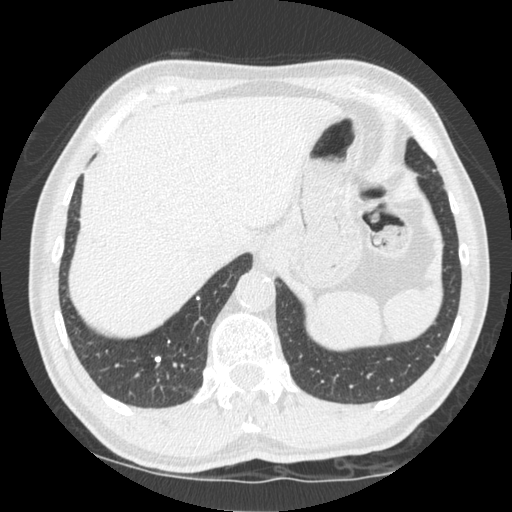
One axial slice (94 of 535, counting up from the lowest) of a chest CT acquired at 120 kVp with the STANDARD kernel; the image is 340 mm wide and the slice is 1.25 mm thick.
Pulmonary nodule, outlined by all four readers. Box on this slice left=154, top=356, right=162, bottom=363, the union of the readers' outlines on this slice; longest diameter on this slice 5.0 mm on average over the four outlines (4.2–5.5 mm). Ratings, by the readers' most common answer with dissent counted, for the whole nodule: texture 5/5 (solid), all four readers agreeing; margin 5/5 (circumscribed), all four readers agreeing; sphericity split among the readers: 4/5 (two), 5/5 (round) (two); calcification solid calcification, all four readers agreeing; internal structure soft tissue, all four readers agreeing; subtlety 5/5 by three of four readers; the rest gave 4/5 (one); malignancy likelihood 1/5 from all four readers. Scale key (1–5): texture non-solid→solid, margin indistinct→circumscribed, sphericity linear→round, subtlety extremely subtle→obvious, malignancy likelihood highly unlikely→highly suspicious of cancer. Box edges are in pixels from the top-left corner of the image.